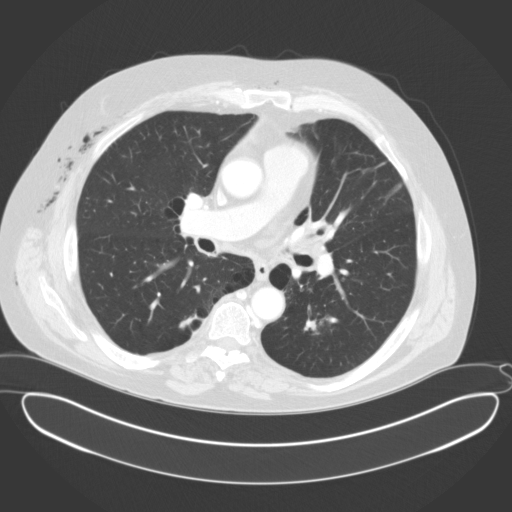
One axial slice (102 of 153, counting up from the lowest) of a chest CT acquired at 120 kVp with the B31f kernel; the image is 428 mm wide and the slice is 3.00 mm thick.
Pulmonary nodule outlined by two of the four readers, one of them on this slice; box left=179, top=323, right=186, bottom=328 (the one reader's outline on this slice); longest diameter on this slice 6.1 mm. Ratings across the readers, for the whole nodule: texture 5/5 (solid) from both readers; margin 4/5, both readers agreeing; sphericity 3/5 (ovoid) from both readers; calcification absent, both readers agreeing; internal structure soft tissue, both readers agreeing; subtlety 4/5, both readers agreeing; malignancy likelihood rated between 1 and 3 out of 5 by the two readers. Scale key (1–5): texture non-solid→solid, margin indistinct→circumscribed, sphericity linear→round, subtlety extremely subtle→obvious, malignancy likelihood highly unlikely→highly suspicious of cancer. Box edges are in pixels from the top-left corner of the image.